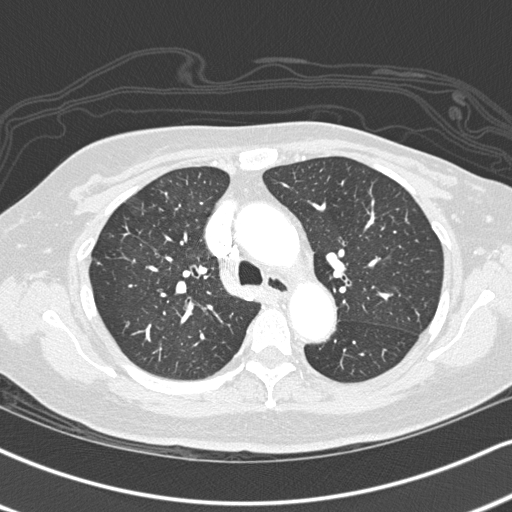
Slice 177/260 of a chest CT, counting up from the lowest; image width 320 mm, slice thickness 1.00 mm. Pulmonary nodule outlined by two of the four readers; box left=96, top=261, right=103, bottom=266 (the union of the readers' outlines on this slice); longest diameter on this slice 4.5 mm on average over the two outlines (3.5–5.4 mm). The readers' prevailing ratings and who disagreed, for the whole nodule: texture split among the readers: 2/5 (one), 5/5 (solid) (one); margin split among the readers: 1/5 (indistinct) (one), 5/5 (circumscribed) (one); sphericity split among the readers: 4/5 (one), 5/5 (round) (one); calcification absent from both readers; internal structure soft tissue from both readers; subtlety 3/5 from both readers; malignancy likelihood 2/5, both readers agreeing. Scale key (1–5): texture non-solid→solid, margin indistinct→circumscribed, sphericity linear→round, subtlety extremely subtle→obvious, malignancy likelihood highly unlikely→highly suspicious of cancer. Box edges are in pixels from the top-left corner of the image.
Acquired at 120 kVp and reconstructed with the B45f kernel.